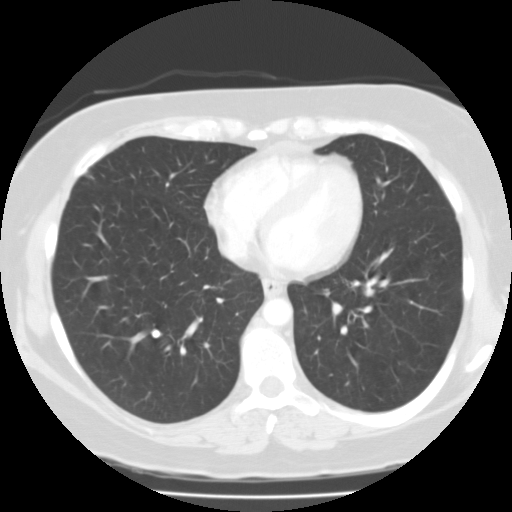
One axial slice (48 of 112, counting up from the lowest) of a chest CT acquired at 135 kVp with the FC01 kernel; the image is 337 mm wide and the slice is 3.00 mm thick.
Pulmonary nodule, outlined by one of the four readers. Box on this slice left=152, top=330, right=160, bottom=337, that reader's outline on this slice; longest diameter on this slice 5.4 mm. That reader's ratings, for the whole nodule: texture 5/5 (solid); margin 5/5 (circumscribed); sphericity 5/5 (round); calcification solid calcification; internal structure soft tissue; subtlety 5/5; malignancy likelihood 1/5. Scale key (1–5): texture non-solid→solid, margin indistinct→circumscribed, sphericity linear→round, subtlety extremely subtle→obvious, malignancy likelihood highly unlikely→highly suspicious of cancer. Box edges are in pixels from the top-left corner of the image.